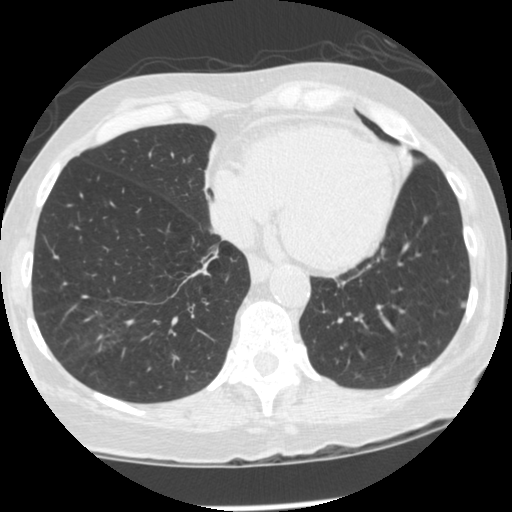
Axial chest CT slice 118 of 474 (counted from the lowest slice); 1.25 mm thick, image width 320 mm. Pulmonary nodule, outlined by three of the four readers. Box on this slice left=460, top=301, right=466, bottom=309, the union of the readers' outlines on this slice; longest diameter on this slice 4.8–5.0 mm across the three outlines. Ratings across the readers, for the whole nodule: texture from 4/5 to 5/5 (solid) across the three readers; margin from 3/5 to 5/5 (circumscribed) across the three readers; sphericity from 2/5 to 4/5 across the three readers; calcification absent from all three readers; internal structure soft tissue from all three readers; subtlety 3–5/5 (the readers disagree); malignancy likelihood rated between 2 and 3 out of 5 by the three readers. Scale key (1–5): texture non-solid→solid, margin indistinct→circumscribed, sphericity linear→round, subtlety extremely subtle→obvious, malignancy likelihood highly unlikely→highly suspicious of cancer. Box edges are in pixels from the top-left corner of the image.
Acquired at 120 kVp and reconstructed with the STANDARD kernel.